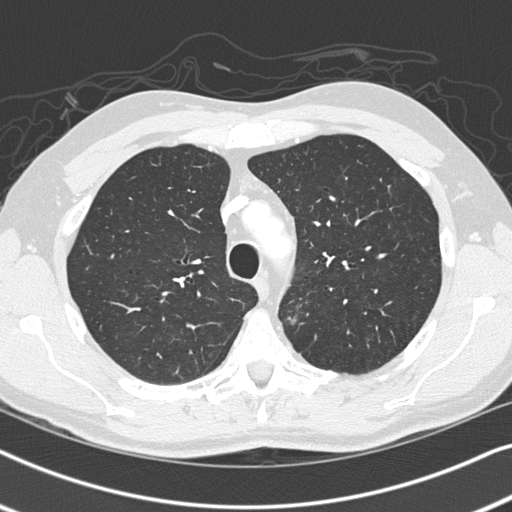
This is axial slice 246 of 326 (slice 1 is the lowest) of a chest CT; the image is 330 mm wide and the slice is 1.00 mm thick. Pulmonary nodule at left=285, top=315, right=298, bottom=326 (box = the union of the readers' outlines on this slice), outlined by three of the four readers, two of them on this slice; the two outlines give a longest diameter on this slice between 7.5 and 9.0 mm. Ratings across the readers, for the whole nodule: texture from 4/5 to 5/5 (solid) across the three readers; margin from 3/5 to 5/5 (circumscribed) across the three readers; sphericity from 2/5 to 5/5 (round) across the three readers; calcification absent, all three readers agreeing; internal structure soft tissue, all three readers agreeing; subtlety rated between 3 and 5 out of 5 by the three readers; malignancy likelihood rated between 2 and 3 out of 5 by the three readers. Scale key (1–5): texture non-solid→solid, margin indistinct→circumscribed, sphericity linear→round, subtlety extremely subtle→obvious, malignancy likelihood highly unlikely→highly suspicious of cancer. Box edges are in pixels from the top-left corner of the image.
Acquired at 120 kVp and reconstructed with the B45f kernel.